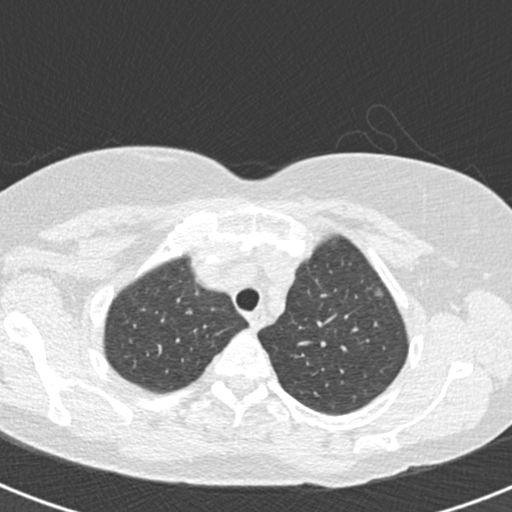
One axial slice (137 of 166, counting up from the lowest) of a chest CT acquired at 120 kVp with the B30f kernel; the image is 290 mm wide and the slice is 2.00 mm thick.
Pulmonary nodule, outlined by three of the four readers. Box on this slice left=373, top=286, right=385, bottom=298, the union of the readers' outlines on this slice; the three outlines give a longest diameter on this slice between 6.8 and 7.4 mm. The readers' ratings, as ranges where they differ, for the whole nodule: texture from 1/5 (non-solid) to 4/5 across the three readers; margin from 1/5 (indistinct) to 5/5 (circumscribed) across the three readers; sphericity from 4/5 to 5/5 (round) across the three readers; calcification absent, all three readers agreeing; internal structure soft tissue from all three readers; subtlety from 1/5 to 4/5 across the three readers; malignancy likelihood 3/5 from all three readers. Scale key (1–5): texture non-solid→solid, margin indistinct→circumscribed, sphericity linear→round, subtlety extremely subtle→obvious, malignancy likelihood highly unlikely→highly suspicious of cancer. Box edges are in pixels from the top-left corner of the image.